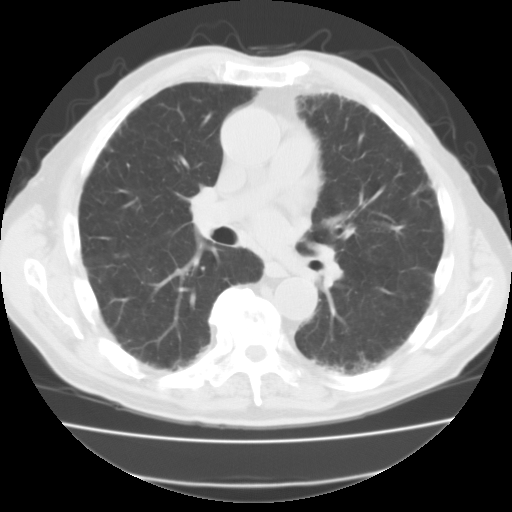
Axial chest CT slice 57 of 111 (counted from the lowest slice); tube voltage 135 kVp, convolution kernel FC01; slices 3.00 mm thick, image width 366 mm.
No nodule of 3 mm or larger was outlined by any of the four readers on this slice.